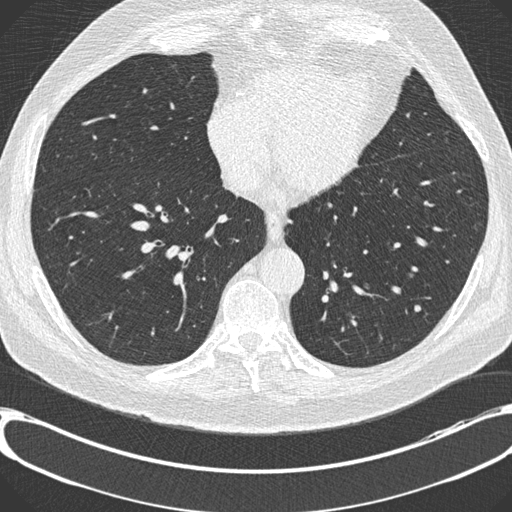
One axial slice (294 of 730, counting up from the lowest) of a chest CT acquired at 120 kVp with the B30f kernel; the image is 374 mm wide and the slice is 0.60 mm thick.
Pulmonary nodule, outlined by one of the four readers. Box on this slice left=413, top=305, right=421, bottom=311, that reader's outline on this slice; longest diameter on this slice 6.0 mm. Ratings by that reader, for the whole nodule: texture 5/5 (solid); margin 5/5 (circumscribed); sphericity 5/5 (round); calcification absent; internal structure soft tissue; subtlety 3/5; malignancy likelihood 2/5. Scale key (1–5): texture non-solid→solid, margin indistinct→circumscribed, sphericity linear→round, subtlety extremely subtle→obvious, malignancy likelihood highly unlikely→highly suspicious of cancer. Box edges are in pixels from the top-left corner of the image.